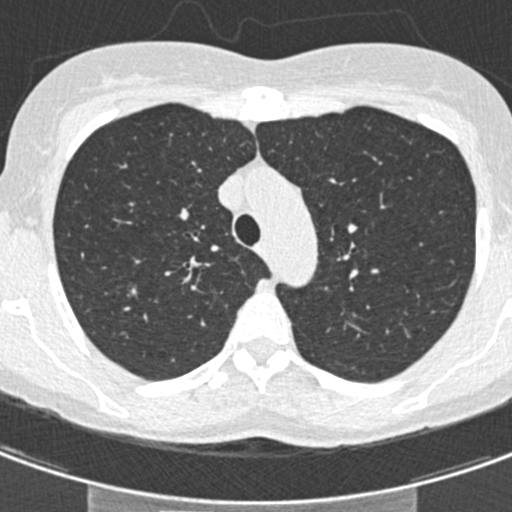
One axial slice (324 of 429, counting up from the lowest) of a chest CT acquired at 120 kVp with the B30f kernel; the image is 275 mm wide and the slice is 0.75 mm thick.
Pulmonary nodule outlined by all four readers; box left=127, top=284, right=137, bottom=298 (the union of the readers' outlines on this slice); the four outlines give a longest diameter on this slice between 2.4 and 8.4 mm. Ratings across the readers, for the whole nodule: texture from 3/5 (part-solid) to 4/5 across the four readers; margin from 1/5 (indistinct) to 4/5 across the four readers; sphericity from 2/5 to 5/5 (round) across the four readers; calcification absent from all four readers; internal structure soft tissue from all four readers; subtlety rated between 3 and 5 out of 5 by the four readers; malignancy likelihood from 3/5 to 4/5 across the four readers. Scale key (1–5): texture non-solid→solid, margin indistinct→circumscribed, sphericity linear→round, subtlety extremely subtle→obvious, malignancy likelihood highly unlikely→highly suspicious of cancer. Box edges are in pixels from the top-left corner of the image.